Axial chest CT slice 249 of 321 (counted from the lowest slice); tube voltage 120 kVp, convolution kernel D; slices 2.00 mm thick, image width 285 mm.
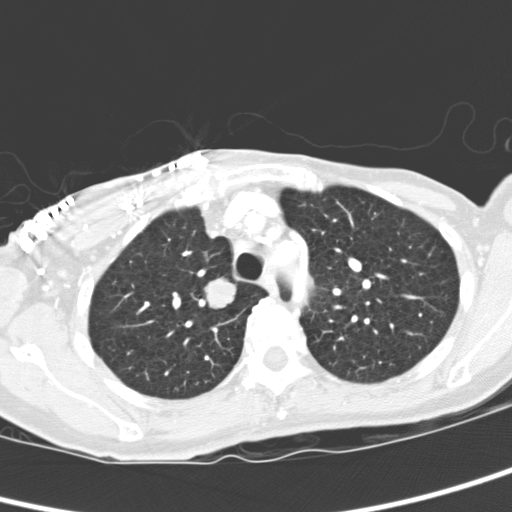
Pulmonary nodule, outlined by all four readers. Box on this slice left=203, top=276, right=238, bottom=312, the union of the readers' outlines on this slice; longest diameter on this slice 19.5 mm on average over the four outlines (18.2–21.0 mm). Ratings, by the readers' most common answer with dissent counted, for the whole nodule: texture 5/5 (solid) from all four readers; most readers (three of four) put margin at 5/5 (circumscribed), others 4/5 (one); most readers (three of four) put sphericity at 5/5 (round), others 4/5 (one); calcification absent, all four readers agreeing; internal structure soft tissue, all four readers agreeing; subtlety 5/5 from all four readers; malignancy likelihood 5/5 by two of four readers; the rest gave 3/5 (one), 4/5 (one). Scale key (1–5): texture non-solid→solid, margin indistinct→circumscribed, sphericity linear→round, subtlety extremely subtle→obvious, malignancy likelihood highly unlikely→highly suspicious of cancer. Box edges are in pixels from the top-left corner of the image.